Axial slice 106 of 127 of a chest CT (slice 1 is the lowest), reconstructed with the STANDARD kernel at 120 kVp; 2.50 mm slice thickness and 360 mm image width.
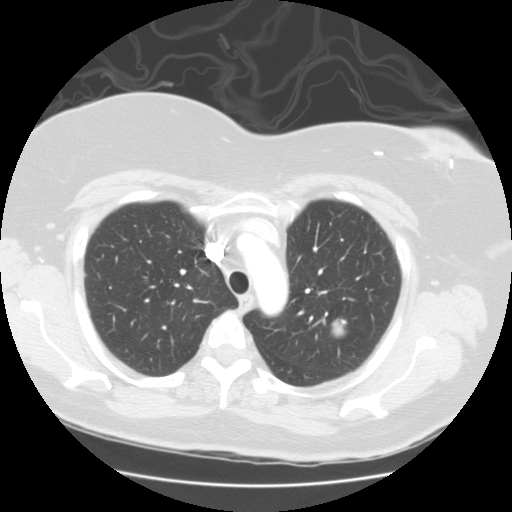
Pulmonary nodule, outlined by all four readers. Box on this slice left=328, top=316, right=350, bottom=340, the union of the readers' outlines on this slice; median longest diameter on this slice 16.0 mm (readers' outlines 14.2–19.0 mm). Ratings, median across the readers with their spread, for the whole nodule: texture 5/5 (solid) from all four readers; median margin 5/5 (circumscribed) (readers ranged 4/5 to 5/5 (circumscribed)); median sphericity 4.5/5 (readers ranged 4/5 to 5/5 (round)); calcification absent, all four readers agreeing; internal structure soft tissue from all four readers; subtlety 5/5, all four readers agreeing; malignancy likelihood 4.5/5 at the median of four readers, spread 2–5. Scale key (1–5): texture non-solid→solid, margin indistinct→circumscribed, sphericity linear→round, subtlety extremely subtle→obvious, malignancy likelihood highly unlikely→highly suspicious of cancer. Box edges are in pixels from the top-left corner of the image.